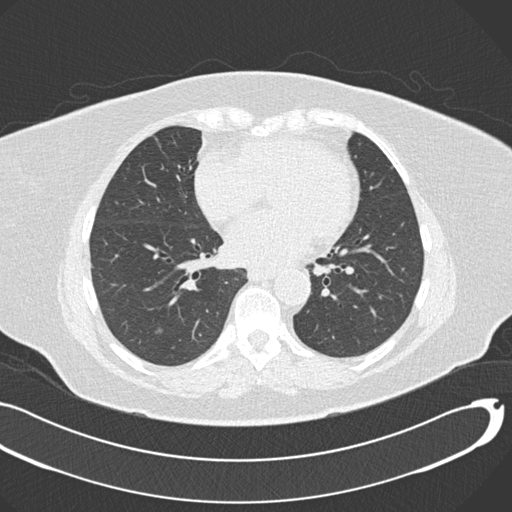
One axial slice (73 of 177, counting up from the lowest) of a chest CT acquired at 120 kVp with the B30f kernel; the image is 380 mm wide and the slice is 2.00 mm thick.
Pulmonary nodule, outlined by three of the four readers. Box on this slice left=155, top=327, right=164, bottom=334, the union of the readers' outlines on this slice; longest diameter on this slice 6.0 mm on average over the three outlines (5.0–7.6 mm). The readers' prevailing ratings and who disagreed, for the whole nodule: most readers (two of three) put texture at 1/5 (non-solid), others 4/5 (one); margin split among the readers: 1/5 (indistinct) (one), 2/5 (one), 4/5 (one); sphericity 3/5 (ovoid) by two of three readers; the rest gave 4/5 (one); calcification absent from all three readers; internal structure soft tissue, all three readers agreeing; subtlety 3/5 by two of three readers; the rest gave 5/5 (one); most readers (two of three) put malignancy likelihood at 2/5, others 3/5 (one). Scale key (1–5): texture non-solid→solid, margin indistinct→circumscribed, sphericity linear→round, subtlety extremely subtle→obvious, malignancy likelihood highly unlikely→highly suspicious of cancer. Box edges are in pixels from the top-left corner of the image.